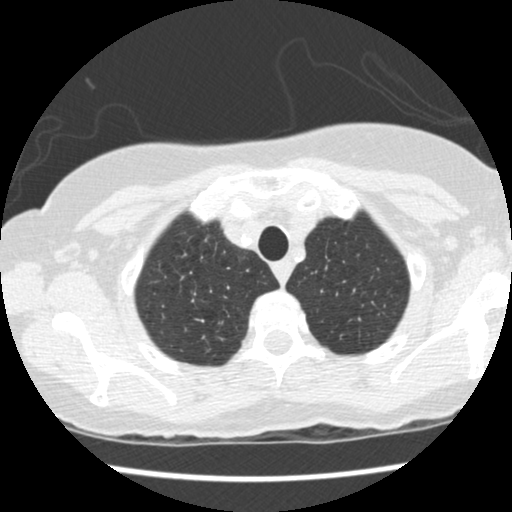
Axial chest CT slice 397 of 458 (counted from the lowest slice); 1.25 mm thick, image width 300 mm. Pulmonary nodule outlined by all four readers, two of them on this slice; box left=205, top=234, right=210, bottom=242 (the union of the readers' outlines on this slice); longest diameter on this slice 3.3 mm on average over the two outlines (2.1–4.5 mm). The readers' prevailing ratings and who disagreed, for the whole nodule: texture 5/5 (solid) by three of four readers; the rest gave 4/5 (one); margin split among the readers: 4/5 (two), 5/5 (circumscribed) (two); sphericity 3/5 (ovoid) by two of four readers; the rest gave 4/5 (one), 5/5 (round) (one); calcification absent from all four readers; internal structure soft tissue from all four readers; subtlety split among the readers: 4/5 (two), 5/5 (two); malignancy likelihood 4/5 by two of four readers; the rest gave 2/5 (one), 3/5 (one). Scale key (1–5): texture non-solid→solid, margin indistinct→circumscribed, sphericity linear→round, subtlety extremely subtle→obvious, malignancy likelihood highly unlikely→highly suspicious of cancer. Box edges are in pixels from the top-left corner of the image.
Acquired at 120 kVp and reconstructed with the STANDARD kernel.